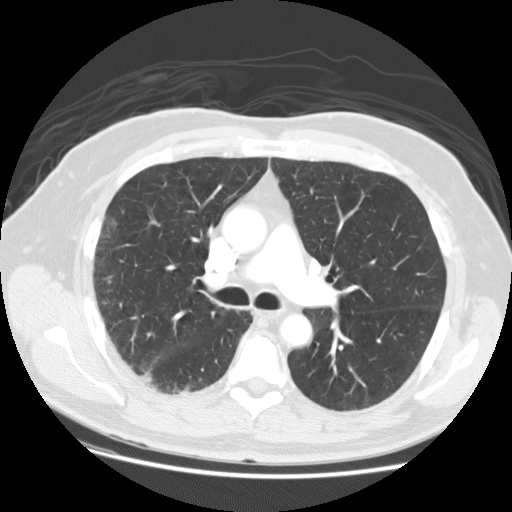
Axial chest CT slice 76 of 127 (counted from the lowest slice); 2.50 mm thick, image width 380 mm. None of the four readers outlined a nodule of 3 mm or more on this slice.
Acquired at 120 kVp and reconstructed with the STANDARD kernel.